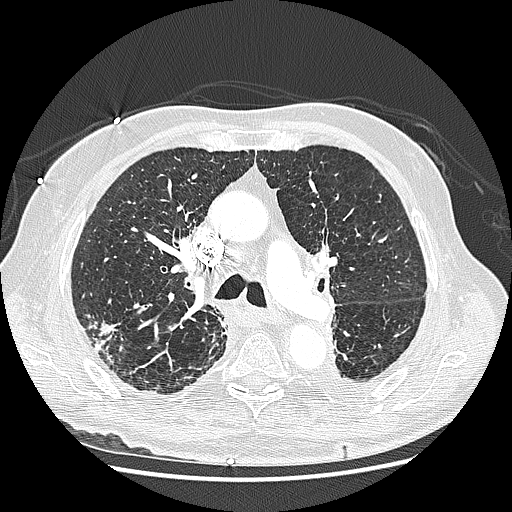
Chest CT, axial plane, 120 kVp, kernel LUNG. Slice 168/242 from the bottom of the scan; thickness 1.25 mm; image width 360 mm.
Pulmonary nodule at left=97, top=320, right=118, bottom=337 (box = the union of the readers' outlines on this slice), outlined by three of the four readers; median longest diameter on this slice 13.1 mm (readers' outlines 9.9–17.0 mm). Ratings, median across the readers with their spread, for the whole nodule: texture 5/5 (solid) from all three readers; median margin 4/5 (readers ranged 3/5 to 5/5 (circumscribed)); median sphericity 4/5 (readers ranged 3/5 (ovoid) to 4/5); calcification absent, all three readers agreeing; internal structure soft tissue from all three readers; subtlety 5/5 at the median of three readers, spread 4–5; median malignancy likelihood 5/5 (readers ranged 4–5). Scale key (1–5): texture non-solid→solid, margin indistinct→circumscribed, sphericity linear→round, subtlety extremely subtle→obvious, malignancy likelihood highly unlikely→highly suspicious of cancer. Box edges are in pixels from the top-left corner of the image.